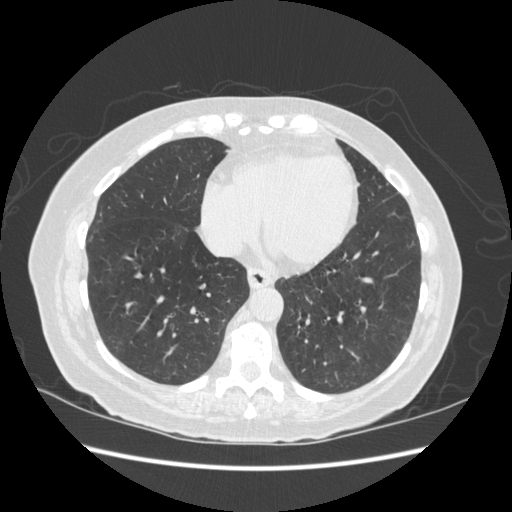
Axial chest CT slice 172 of 513 (counted from the lowest slice); tube voltage 120 kVp, convolution kernel STANDARD; slices 1.25 mm thick, image width 360 mm.
Pulmonary nodule at left=157, top=330, right=163, bottom=338 (box = the union of the readers' outlines on this slice), outlined by two of the four readers; median longest diameter on this slice 5.2 mm (readers' outlines 5.1–5.4 mm). Ratings, median across the readers with their spread, for the whole nodule: median texture 4.5/5 (readers ranged 4/5 to 5/5 (solid)); margin 4/5 from both readers; median sphericity 3/5 (ovoid) (readers ranged 2/5 to 4/5); calcification absent from both readers; internal structure soft tissue from both readers; subtlety 2/5, both readers agreeing; malignancy likelihood 1.5/5 at the median of two readers, spread 1–2. Scale key (1–5): texture non-solid→solid, margin indistinct→circumscribed, sphericity linear→round, subtlety extremely subtle→obvious, malignancy likelihood highly unlikely→highly suspicious of cancer. Box edges are in pixels from the top-left corner of the image.